Chest CT, axial plane, 120 kVp, kernel C. Slice 135/445 from the bottom of the scan; thickness 1.50 mm; image width 346 mm.
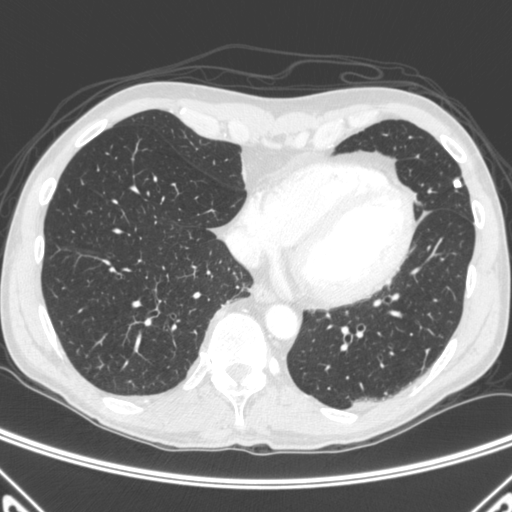
Pulmonary nodule outlined by all four readers; box left=453, top=178, right=463, bottom=189 (the union of the readers' outlines on this slice); longest diameter on this slice 6.7–7.9 mm across the four outlines. Ratings across the readers, for the whole nodule: texture from 4/5 to 5/5 (solid) across the four readers; margin 5/5 (circumscribed) from all four readers; sphericity from 4/5 to 5/5 (round) across the four readers; calcification: solid calcification (three), central calcification (one); internal structure soft tissue, all four readers agreeing; subtlety 5/5, all four readers agreeing; malignancy likelihood 1/5, all four readers agreeing. Scale key (1–5): texture non-solid→solid, margin indistinct→circumscribed, sphericity linear→round, subtlety extremely subtle→obvious, malignancy likelihood highly unlikely→highly suspicious of cancer. Box edges are in pixels from the top-left corner of the image.